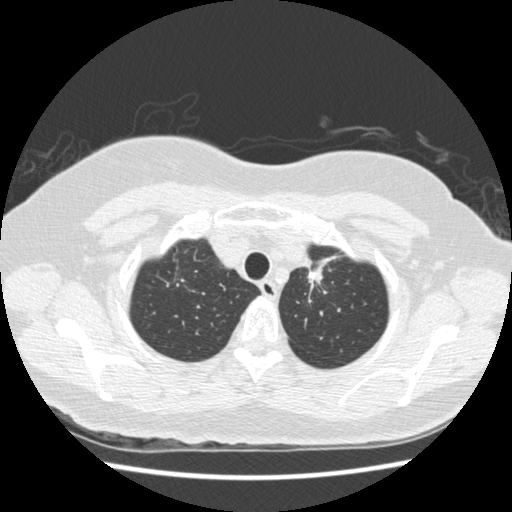
Axial chest CT slice 372 of 445 (counted from the lowest slice); 1.25 mm thick, image width 330 mm. Pulmonary nodule at left=307, top=268, right=323, bottom=292 (box = that reader's outline on this slice), outlined by one of the four readers; longest diameter on this slice 16.4 mm. That reader's ratings, for the whole nodule: texture 5/5 (solid); margin 2/5; sphericity 2/5; calcification absent; internal structure soft tissue; subtlety 5/5; malignancy likelihood 4/5. Scale key (1–5): texture non-solid→solid, margin indistinct→circumscribed, sphericity linear→round, subtlety extremely subtle→obvious, malignancy likelihood highly unlikely→highly suspicious of cancer. Box edges are in pixels from the top-left corner of the image.
Tube voltage 120 kVp; convolution kernel STANDARD.